One axial slice (96 of 141, counting up from the lowest) of a chest CT acquired at 120 kVp with the LUNG kernel; the image is 420 mm wide and the slice is 2.50 mm thick.
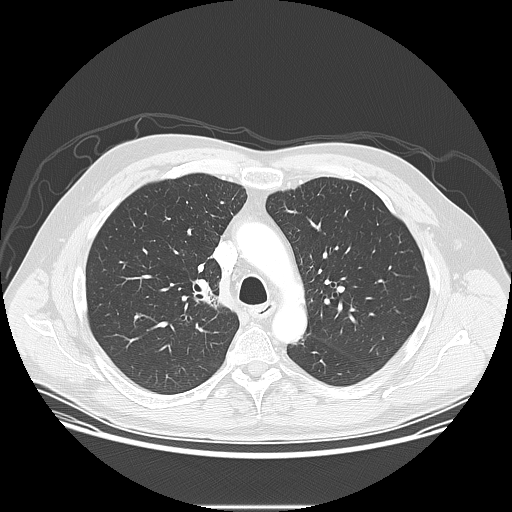
This slice carries no reader outline of a nodule 3 mm or larger.